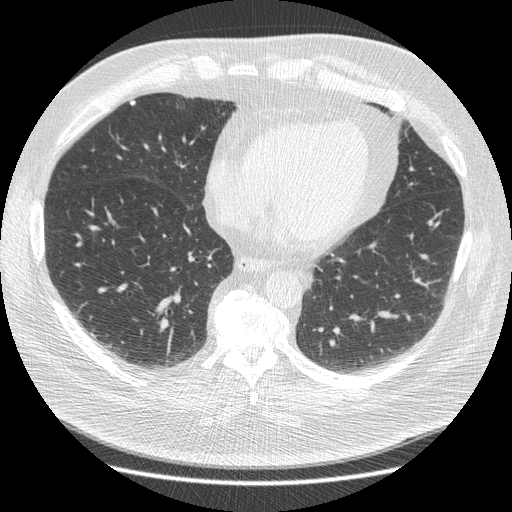
Axial chest CT slice 148 of 426 (counted from the lowest slice); tube voltage 120 kVp, convolution kernel STANDARD; slices 1.25 mm thick, image width 380 mm.
Pulmonary nodule, outlined by three of the four readers. Box on this slice left=128, top=100, right=136, bottom=106, the union of the readers' outlines on this slice; longest diameter on this slice 4.7–5.7 mm across the three outlines. Ratings across the readers, for the whole nodule: texture 5/5 (solid) from all three readers; margin 5/5 (circumscribed), all three readers agreeing; sphericity from 3/5 (ovoid) to 5/5 (round) across the three readers; calcification: solid calcification (two), absent (one); internal structure soft tissue from all three readers; subtlety from 4/5 to 5/5 across the three readers; malignancy likelihood from 1/5 to 3/5 across the three readers. Scale key (1–5): texture non-solid→solid, margin indistinct→circumscribed, sphericity linear→round, subtlety extremely subtle→obvious, malignancy likelihood highly unlikely→highly suspicious of cancer. Box edges are in pixels from the top-left corner of the image.